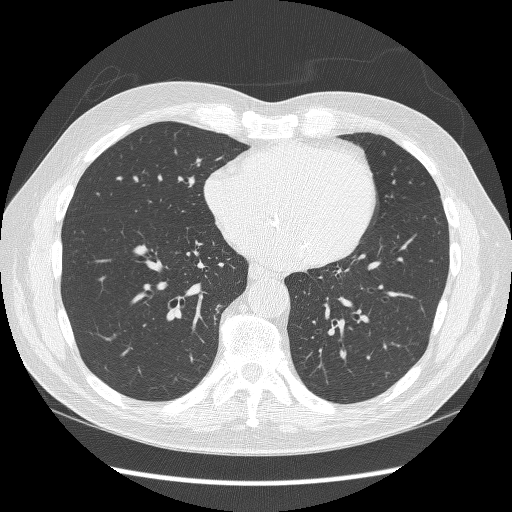
Axial slice 137 of 298 of a chest CT (slice 1 is the lowest), reconstructed with the BONE kernel at 120 kVp; 1.25 mm slice thickness and 368 mm image width.
The readers outlined no nodule of 3 mm or more on this slice.